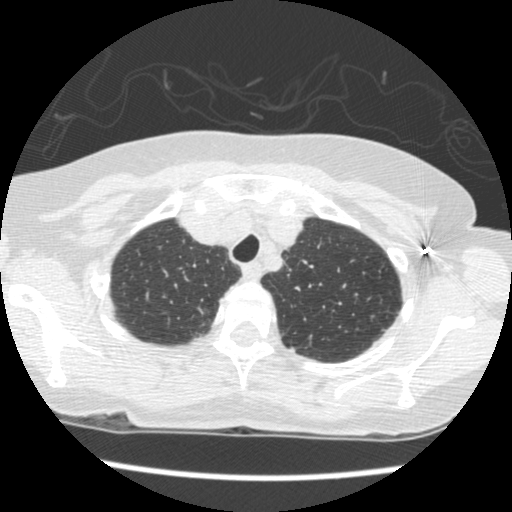
Axial chest CT slice 393 of 461 (counted from the lowest slice); tube voltage 120 kVp, convolution kernel STANDARD; slices 1.25 mm thick, image width 300 mm.
Pulmonary nodule, outlined by all four readers. Box on this slice left=289, top=346, right=296, bottom=352, the union of the readers' outlines on this slice; longest diameter on this slice 2.1–4.3 mm across the four outlines. The readers' ratings, as ranges where they differ, for the whole nodule: texture 5/5 (solid) from all four readers; margin from 4/5 to 5/5 (circumscribed) across the four readers; sphericity from 3/5 (ovoid) to 5/5 (round) across the four readers; calcification absent, all four readers agreeing; internal structure soft tissue from all four readers; subtlety from 3/5 to 4/5 across the four readers; malignancy likelihood 1–4/5 (the readers disagree). Scale key (1–5): texture non-solid→solid, margin indistinct→circumscribed, sphericity linear→round, subtlety extremely subtle→obvious, malignancy likelihood highly unlikely→highly suspicious of cancer. Box edges are in pixels from the top-left corner of the image.